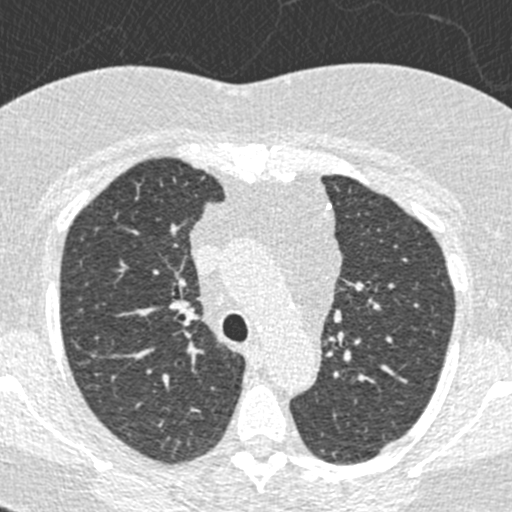
Axial slice 325 of 423 of a chest CT (slice 1 is the lowest), reconstructed with the B30f kernel at 120 kVp; 0.75 mm slice thickness and 266 mm image width.
The readers outlined no nodule of 3 mm or more on this slice.